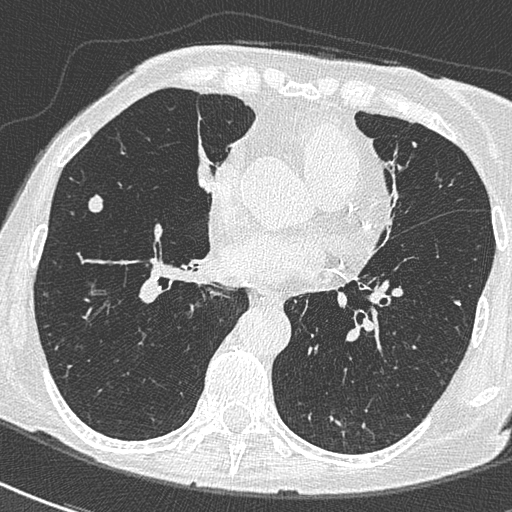
One axial slice (285 of 588, counting up from the lowest) of a chest CT acquired at 120 kVp with the B50f kernel; the image is 263 mm wide and the slice is 0.60 mm thick.
Pulmonary nodule outlined by all four readers; box left=88, top=194, right=104, bottom=213 (the union of the readers' outlines on this slice); longest diameter on this slice 9.7 mm on average over the four outlines (9.1–9.9 mm). Ratings, by the readers' most common answer with dissent counted, for the whole nodule: texture 5/5 (solid) from all four readers; margin 5/5 (circumscribed) by three of four readers; the rest gave 4/5 (one); sphericity 3/5 (ovoid) by two of four readers; the rest gave 4/5 (one), 5/5 (round) (one); calcification absent, all four readers agreeing; internal structure soft tissue from all four readers; most readers (three of four) put subtlety at 5/5, others 4/5 (one); most readers (three of four) put malignancy likelihood at 3/5, others 2/5 (one). Scale key (1–5): texture non-solid→solid, margin indistinct→circumscribed, sphericity linear→round, subtlety extremely subtle→obvious, malignancy likelihood highly unlikely→highly suspicious of cancer. Box edges are in pixels from the top-left corner of the image.